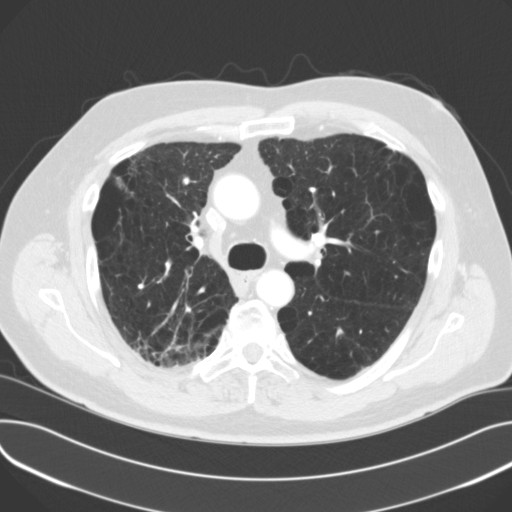
Axial slice 89 of 129 of a chest CT (slice 1 is the lowest), reconstructed with the B31f kernel at 120 kVp; 3.00 mm slice thickness and 374 mm image width.
No nodule of 3 mm or larger was outlined by any of the four readers on this slice.